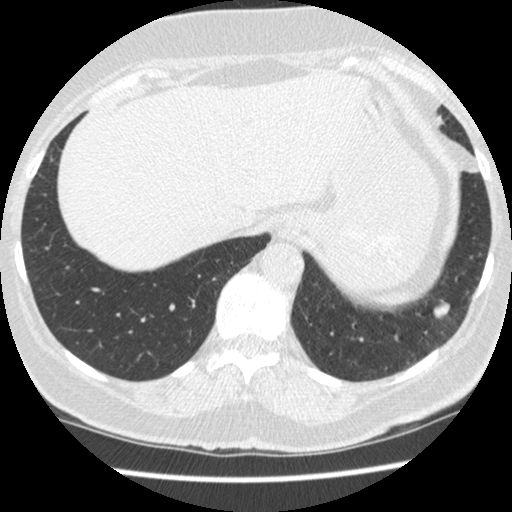
Axial chest CT slice 101 of 481 (counted from the lowest slice); tube voltage 120 kVp, convolution kernel STANDARD; slices 1.25 mm thick, image width 310 mm.
Pulmonary nodule, outlined by all four readers. Box on this slice left=432, top=299, right=451, bottom=320, the union of the readers' outlines on this slice; longest diameter on this slice 11.4–13.3 mm across the four outlines. The readers' ratings, as ranges where they differ, for the whole nodule: texture 5/5 (solid) from all four readers; margin from 4/5 to 5/5 (circumscribed) across the four readers; sphericity from 4/5 to 5/5 (round) across the four readers; calcification absent from all four readers; internal structure soft tissue from all four readers; subtlety from 4/5 to 5/5 across the four readers; malignancy likelihood from 2/5 to 5/5 across the four readers. Scale key (1–5): texture non-solid→solid, margin indistinct→circumscribed, sphericity linear→round, subtlety extremely subtle→obvious, malignancy likelihood highly unlikely→highly suspicious of cancer. Box edges are in pixels from the top-left corner of the image.